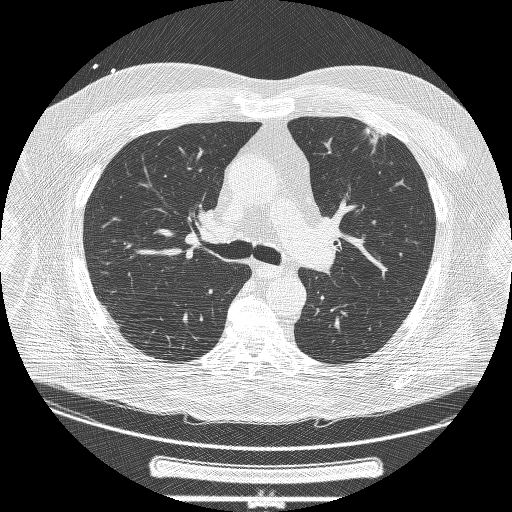
Slice 146/239 of a chest CT, counting up from the lowest; image width 407 mm, slice thickness 1.25 mm. Pulmonary nodule at left=364, top=126, right=385, bottom=146 (box = the union of the readers' outlines on this slice), outlined by two of the four readers; the two outlines give a longest diameter on this slice between 16.4 and 17.8 mm. Ratings across the readers, for the whole nodule: texture from 3/5 (part-solid) to 5/5 (solid) across the two readers; margin from 1/5 (indistinct) to 3/5 across the two readers; sphericity from 1/5 (linear) to 3/5 (ovoid) across the two readers; calcification absent, both readers agreeing; internal structure soft tissue, both readers agreeing; subtlety 5/5, both readers agreeing; malignancy likelihood 5/5, both readers agreeing. Scale key (1–5): texture non-solid→solid, margin indistinct→circumscribed, sphericity linear→round, subtlety extremely subtle→obvious, malignancy likelihood highly unlikely→highly suspicious of cancer. Box edges are in pixels from the top-left corner of the image.
Acquired at 120 kVp and reconstructed with the BONE kernel.